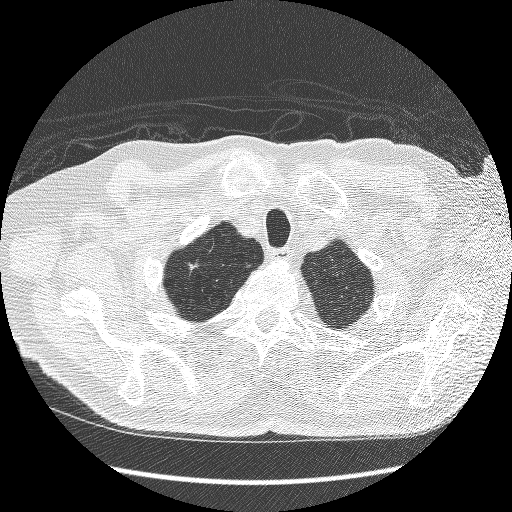
Axial chest CT slice 219 of 241 (counted from the lowest slice); tube voltage 120 kVp, convolution kernel BONE; slices 1.25 mm thick, image width 360 mm.
Pulmonary nodule outlined by three of the four readers; box left=188, top=262, right=198, bottom=271 (the union of the readers' outlines on this slice); median longest diameter on this slice 7.6 mm (readers' outlines 6.5–7.6 mm). Median ratings and the readers' spread, for the whole nodule: texture 5/5 (solid) from all three readers; median margin 4/5 (readers ranged 3/5 to 5/5 (circumscribed)); sphericity 3/5 (ovoid) at the median of three readers, spread 2/5 to 3/5 (ovoid); calcification absent from all three readers; internal structure soft tissue from all three readers; median subtlety 4/5 (readers ranged 3–5); malignancy likelihood 3/5 at the median of three readers, spread 2–3. Scale key (1–5): texture non-solid→solid, margin indistinct→circumscribed, sphericity linear→round, subtlety extremely subtle→obvious, malignancy likelihood highly unlikely→highly suspicious of cancer. Box edges are in pixels from the top-left corner of the image.